Axial slice 152 of 253 of a chest CT (slice 1 is the lowest), reconstructed with the BONE kernel at 120 kVp; 1.25 mm slice thickness and 320 mm image width.
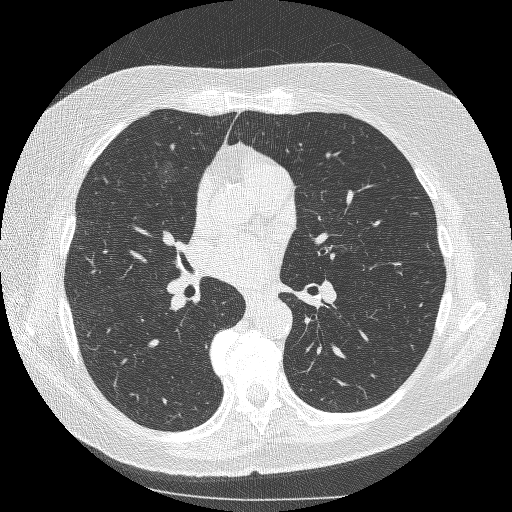
Pulmonary nodule, outlined by two of the four readers. Box on this slice left=153, top=158, right=180, bottom=192, the union of the readers' outlines on this slice; the two outlines give a longest diameter on this slice between 16.6 and 21.5 mm. Ratings across the readers, for the whole nodule: texture 1/5 (non-solid), both readers agreeing; margin 1/5 (indistinct), both readers agreeing; sphericity from 3/5 (ovoid) to 4/5 across the two readers; calcification absent, both readers agreeing; internal structure soft tissue from both readers; subtlety 1–3/5 (the readers disagree); malignancy likelihood 3–4/5 (the readers disagree). Scale key (1–5): texture non-solid→solid, margin indistinct→circumscribed, sphericity linear→round, subtlety extremely subtle→obvious, malignancy likelihood highly unlikely→highly suspicious of cancer. Box edges are in pixels from the top-left corner of the image.